One axial slice (69 of 300, counting up from the lowest) of a chest CT acquired at 120 kVp with the B45f kernel; the image is 310 mm wide and the slice is 1.00 mm thick.
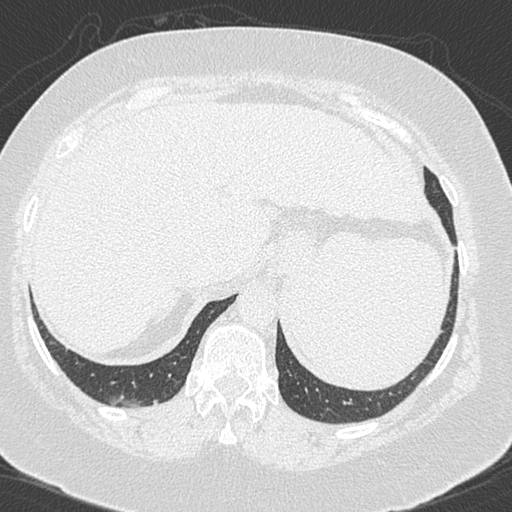
Pulmonary nodule outlined by two of the four readers; box left=153, top=400, right=158, bottom=405 (the union of the readers' outlines on this slice); median longest diameter on this slice 3.9 mm (readers' outlines 3.5–4.3 mm). Median ratings and the readers' spread, for the whole nodule: texture 5/5 (solid), both readers agreeing; margin 4/5, both readers agreeing; sphericity 4/5 from both readers; calcification absent from both readers; internal structure soft tissue from both readers; subtlety 1.5/5 at the median of two readers, spread 1–2; malignancy likelihood 3/5, both readers agreeing. Scale key (1–5): texture non-solid→solid, margin indistinct→circumscribed, sphericity linear→round, subtlety extremely subtle→obvious, malignancy likelihood highly unlikely→highly suspicious of cancer. Box edges are in pixels from the top-left corner of the image.